Axial chest CT slice 114 of 250 (counted from the lowest slice); tube voltage 120 kVp, convolution kernel BONE; slices 1.25 mm thick, image width 369 mm.
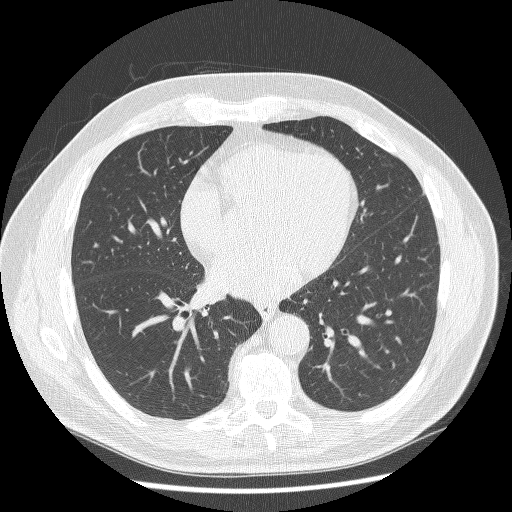
The readers outlined no nodule of 3 mm or more on this slice.